Axial chest CT slice 101 of 157 (counted from the lowest slice); tube voltage 120 kVp, convolution kernel B30f; slices 2.00 mm thick, image width 320 mm.
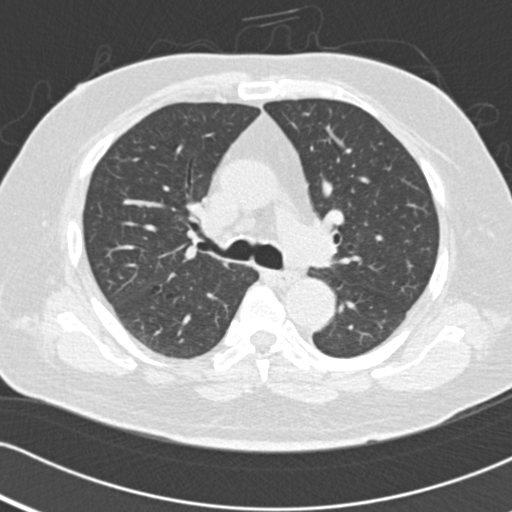
No nodule 3 mm or larger was outlined here by any reader.